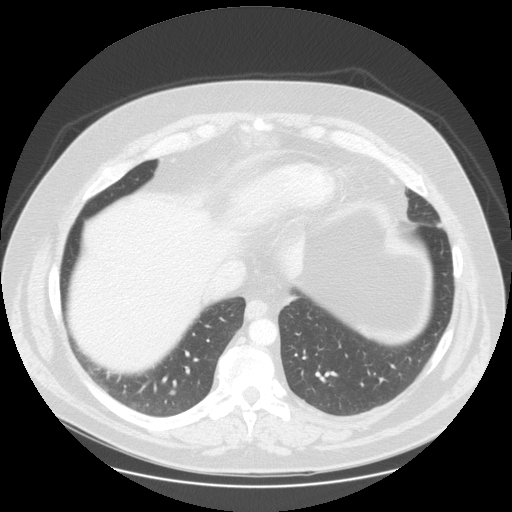
Axial chest CT slice 56 of 133 (counted from the lowest slice); tube voltage 120 kVp, convolution kernel STANDARD; slices 2.50 mm thick, image width 440 mm.
Pulmonary nodule outlined by one of the four readers; box left=170, top=390, right=175, bottom=394 (that reader's outline on this slice); longest diameter on this slice 5.0 mm. That reader's ratings, for the whole nodule: texture 5/5 (solid); margin 4/5; sphericity 5/5 (round); calcification absent; internal structure soft tissue; subtlety 2/5; malignancy likelihood 2/5. Scale key (1–5): texture non-solid→solid, margin indistinct→circumscribed, sphericity linear→round, subtlety extremely subtle→obvious, malignancy likelihood highly unlikely→highly suspicious of cancer. Box edges are in pixels from the top-left corner of the image.